Chest CT, axial plane, 120 kVp, kernel STANDARD. Slice 107/127 from the bottom of the scan; thickness 2.50 mm; image width 360 mm.
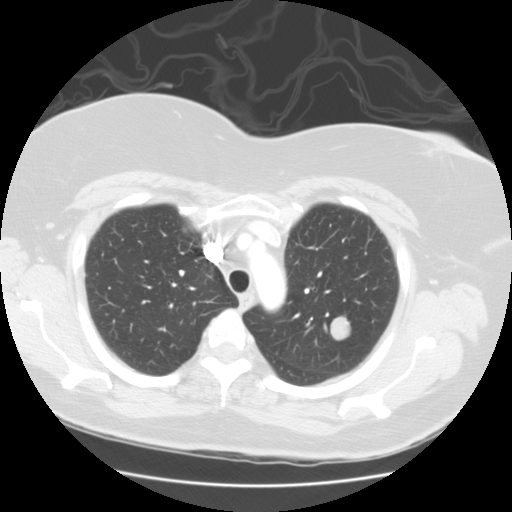
Pulmonary nodule outlined by all four readers; box left=329, top=314, right=353, bottom=342 (the union of the readers' outlines on this slice); longest diameter on this slice 19.8 mm on average over the four outlines (19.4–20.2 mm). The readers' prevailing ratings and who disagreed, for the whole nodule: texture 5/5 (solid), all four readers agreeing; most readers (three of four) put margin at 5/5 (circumscribed), others 4/5 (one); sphericity split among the readers: 4/5 (two), 5/5 (round) (two); calcification absent, all four readers agreeing; internal structure soft tissue from all four readers; subtlety 5/5 from all four readers; malignancy likelihood 5/5 by two of four readers; the rest gave 2/5 (one), 4/5 (one). Scale key (1–5): texture non-solid→solid, margin indistinct→circumscribed, sphericity linear→round, subtlety extremely subtle→obvious, malignancy likelihood highly unlikely→highly suspicious of cancer. Box edges are in pixels from the top-left corner of the image.